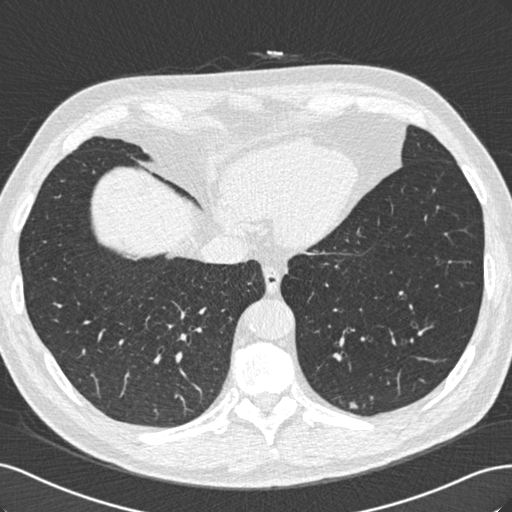
Chest CT, axial plane, 120 kVp, kernel B30f. Slice 216/529 from the bottom of the scan; thickness 0.75 mm; image width 360 mm.
Two pulmonary nodules on this slice, listed from the image's left to its right. (1) Pulmonary nodule at left=351, top=403, right=357, bottom=408 (box = that reader's outline on this slice), outlined by one of the four readers; longest diameter on this slice 5.5 mm. Ratings by that reader, for the whole nodule: texture 4/5; margin 4/5; sphericity 3/5 (ovoid); calcification absent; internal structure soft tissue; subtlety 5/5; malignancy likelihood 3/5. (2) Pulmonary nodule outlined by one of the four readers; box left=350, top=402, right=358, bottom=409 (that reader's outline on this slice); longest diameter on this slice 7.0 mm. Ratings by that reader, for the whole nodule: texture 5/5 (solid); margin 4/5; sphericity 3/5 (ovoid); calcification absent; internal structure soft tissue; subtlety 3/5; malignancy likelihood 3/5. Scale key (1–5): texture non-solid→solid, margin indistinct→circumscribed, sphericity linear→round, subtlety extremely subtle→obvious, malignancy likelihood highly unlikely→highly suspicious of cancer. Box edges are in pixels from the top-left corner of the image.